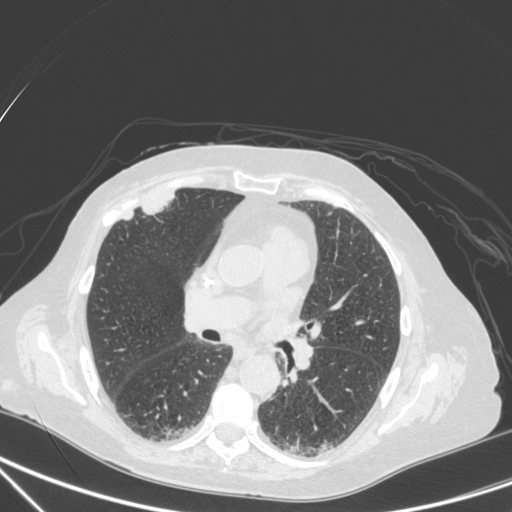
Axial slice 181 of 350 of a chest CT (slice 1 is the lowest), reconstructed with the C kernel at 120 kVp; 1.50 mm slice thickness and 371 mm image width.
Two pulmonary nodules are outlined on this slice; from the image's left to its right: (1) Pulmonary nodule at left=123, top=211, right=133, bottom=220 (box = that reader's outline on this slice), outlined by one of the four readers; longest diameter on this slice 9.3 mm. Ratings by that reader, for the whole nodule: texture 5/5 (solid); margin 4/5; sphericity 4/5; calcification absent; internal structure soft tissue; subtlety 5/5; malignancy likelihood 4/5. (2) Pulmonary nodule at left=142, top=192, right=174, bottom=215 (box = that reader's outline on this slice), outlined by one of the four readers; longest diameter on this slice 26.3 mm. Ratings by that reader, for the whole nodule: texture 5/5 (solid); margin 4/5; sphericity 2/5; calcification absent; internal structure soft tissue; subtlety 5/5; malignancy likelihood 4/5. Scale key (1–5): texture non-solid→solid, margin indistinct→circumscribed, sphericity linear→round, subtlety extremely subtle→obvious, malignancy likelihood highly unlikely→highly suspicious of cancer. Box edges are in pixels from the top-left corner of the image.